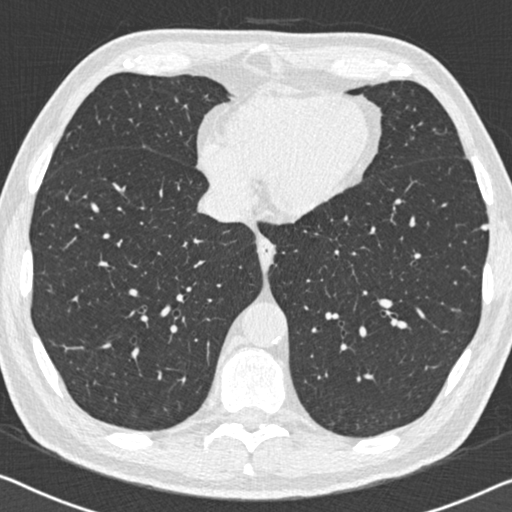
Axial slice 216 of 558 of a chest CT (slice 1 is the lowest), reconstructed with the B30f kernel at 120 kVp; 0.75 mm slice thickness and 332 mm image width.
Pulmonary nodule at left=480, top=224, right=488, bottom=231 (box = the union of the readers' outlines on this slice), outlined by two of the four readers; longest diameter on this slice 4.7–5.8 mm across the two outlines. Ratings across the readers, for the whole nodule: texture from 4/5 to 5/5 (solid) across the two readers; margin 4/5, both readers agreeing; sphericity from 4/5 to 5/5 (round) across the two readers; calcification absent, both readers agreeing; internal structure soft tissue from both readers; subtlety rated between 3 and 5 out of 5 by the two readers; malignancy likelihood 2–3/5 (the readers disagree). Scale key (1–5): texture non-solid→solid, margin indistinct→circumscribed, sphericity linear→round, subtlety extremely subtle→obvious, malignancy likelihood highly unlikely→highly suspicious of cancer. Box edges are in pixels from the top-left corner of the image.